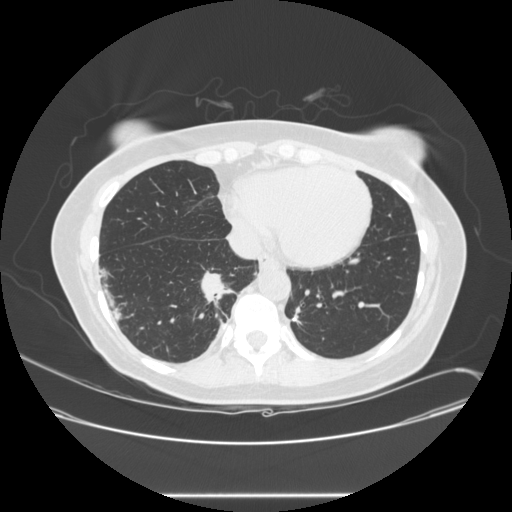
Axial chest CT slice 103 of 257 (counted from the lowest slice); tube voltage 120 kVp, convolution kernel STANDARD; slices 1.25 mm thick, image width 400 mm.
Pulmonary nodule outlined by all four readers; box left=199, top=268, right=237, bottom=307 (the union of the readers' outlines on this slice); median longest diameter on this slice 22.8 mm (readers' outlines 20.2–32.1 mm). Ratings, median across the readers with their spread, for the whole nodule: texture 5/5 (solid), all four readers agreeing; margin 4.5/5 at the median of four readers, spread 1/5 (indistinct) to 5/5 (circumscribed); median sphericity 3.5/5 (readers ranged 3/5 (ovoid) to 4/5); calcification absent, all four readers agreeing; internal structure soft tissue, all four readers agreeing; subtlety 5/5, all four readers agreeing; malignancy likelihood 5/5 from all four readers. Scale key (1–5): texture non-solid→solid, margin indistinct→circumscribed, sphericity linear→round, subtlety extremely subtle→obvious, malignancy likelihood highly unlikely→highly suspicious of cancer. Box edges are in pixels from the top-left corner of the image.